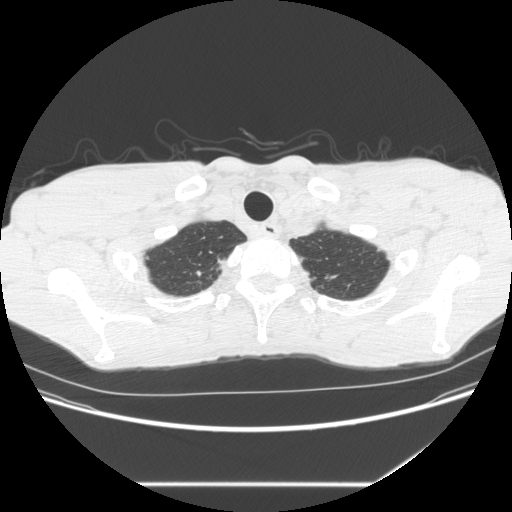
One axial slice (268 of 301, counting up from the lowest) of a chest CT acquired at 120 kVp with the STANDARD kernel; the image is 385 mm wide and the slice is 1.25 mm thick.
Pulmonary nodule, outlined by three of the four readers. Box on this slice left=196, top=271, right=202, bottom=276, the union of the readers' outlines on this slice; median longest diameter on this slice 4.8 mm (readers' outlines 4.8 mm). Ratings, median across the readers with their spread, for the whole nodule: texture 5/5 (solid) at the median of three readers, spread 4/5 to 5/5 (solid); median margin 4/5 (readers ranged 3/5 to 4/5); sphericity 4/5 at the median of three readers, spread 2/5 to 4/5; calcification absent, all three readers agreeing; internal structure soft tissue, all three readers agreeing; median subtlety 3/5 (readers ranged 3–4); median malignancy likelihood 3/5 (readers ranged 2–3). Scale key (1–5): texture non-solid→solid, margin indistinct→circumscribed, sphericity linear→round, subtlety extremely subtle→obvious, malignancy likelihood highly unlikely→highly suspicious of cancer. Box edges are in pixels from the top-left corner of the image.